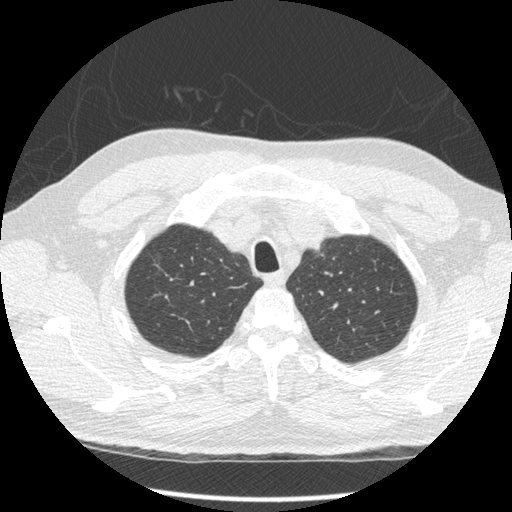
This is axial slice 382 of 452 (slice 1 is the lowest) of a chest CT; the image is 360 mm wide and the slice is 1.25 mm thick. Pulmonary nodule at left=155, top=254, right=163, bottom=261 (box = the one reader's outline on this slice), outlined by three of the four readers, one of them on this slice; longest diameter on this slice 6.0 mm. Median ratings and the readers' spread, for the whole nodule: texture 1/5 (non-solid) at the median of three readers, spread 1/5 (non-solid) to 4/5; margin 2/5 at the median of three readers, spread 2/5 to 3/5; sphericity 4/5 at the median of three readers, spread 3/5 (ovoid) to 5/5 (round); calcification absent from all three readers; internal structure soft tissue from all three readers; median subtlety 1/5 (readers ranged 1–4); malignancy likelihood 3/5 at the median of three readers, spread 3–5. Scale key (1–5): texture non-solid→solid, margin indistinct→circumscribed, sphericity linear→round, subtlety extremely subtle→obvious, malignancy likelihood highly unlikely→highly suspicious of cancer. Box edges are in pixels from the top-left corner of the image.
Acquired at 120 kVp and reconstructed with the STANDARD kernel.